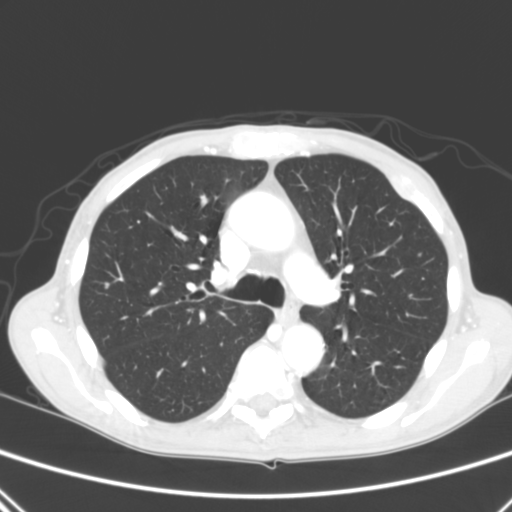
Axial chest CT slice 188 of 290 (counted from the lowest slice); tube voltage 120 kVp, convolution kernel B; slices 2.00 mm thick, image width 327 mm.
Pulmonary nodule at left=105, top=283, right=110, bottom=289 (box = the union of the readers' outlines on this slice), outlined by two of the four readers; the two outlines give a longest diameter on this slice between 3.7 and 4.6 mm. The readers' ratings, as ranges where they differ, for the whole nodule: texture from 2/5 to 5/5 (solid) across the two readers; margin from 2/5 to 5/5 (circumscribed) across the two readers; sphericity from 4/5 to 5/5 (round) across the two readers; calcification absent, both readers agreeing; internal structure soft tissue from both readers; subtlety from 4/5 to 5/5 across the two readers; malignancy likelihood 3/5 from both readers. Scale key (1–5): texture non-solid→solid, margin indistinct→circumscribed, sphericity linear→round, subtlety extremely subtle→obvious, malignancy likelihood highly unlikely→highly suspicious of cancer. Box edges are in pixels from the top-left corner of the image.